Axial chest CT slice 79 of 238 (counted from the lowest slice); tube voltage 120 kVp, convolution kernel STANDARD; slices 1.25 mm thick, image width 360 mm.
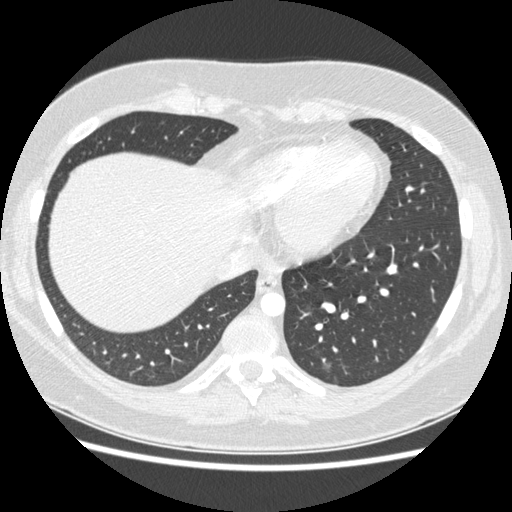
Pulmonary nodule outlined by three of the four readers; box left=321, top=362, right=331, bottom=372 (the union of the readers' outlines on this slice); longest diameter on this slice 6.6–8.6 mm across the three outlines. Ratings across the readers, for the whole nodule: texture 1/5 (non-solid) from all three readers; margin from 3/5 to 4/5 across the three readers; sphericity from 3/5 (ovoid) to 4/5 across the three readers; calcification absent from all three readers; internal structure soft tissue from all three readers; subtlety from 1/5 to 3/5 across the three readers; malignancy likelihood 2–4/5 (the readers disagree). Scale key (1–5): texture non-solid→solid, margin indistinct→circumscribed, sphericity linear→round, subtlety extremely subtle→obvious, malignancy likelihood highly unlikely→highly suspicious of cancer. Box edges are in pixels from the top-left corner of the image.